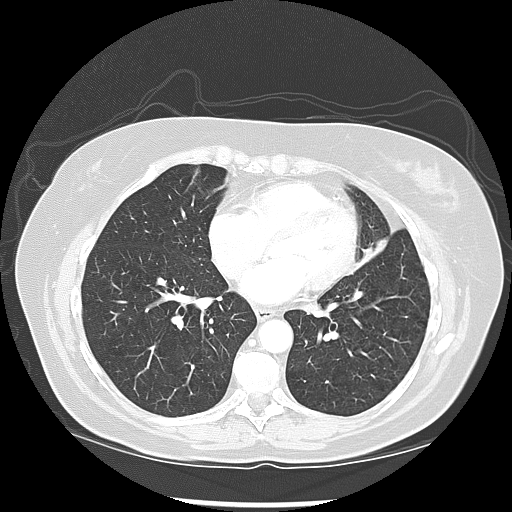
Chest CT, axial plane, 120 kVp, kernel LUNG. Slice 62/133 from the bottom of the scan; thickness 2.50 mm; image width 360 mm.
Pulmonary nodule at left=352, top=241, right=386, bottom=271 (box = the one reader's outline on this slice), outlined by three of the four readers, one of them on this slice; longest diameter on this slice 31.9 mm. The readers' ratings, as ranges where they differ, for the whole nodule: texture 5/5 (solid), all three readers agreeing; margin from 3/5 to 4/5 across the three readers; sphericity 3/5 (ovoid), all three readers agreeing; calcification absent, all three readers agreeing; internal structure soft tissue, all three readers agreeing; subtlety 5/5, all three readers agreeing; malignancy likelihood 5/5, all three readers agreeing. Scale key (1–5): texture non-solid→solid, margin indistinct→circumscribed, sphericity linear→round, subtlety extremely subtle→obvious, malignancy likelihood highly unlikely→highly suspicious of cancer. Box edges are in pixels from the top-left corner of the image.